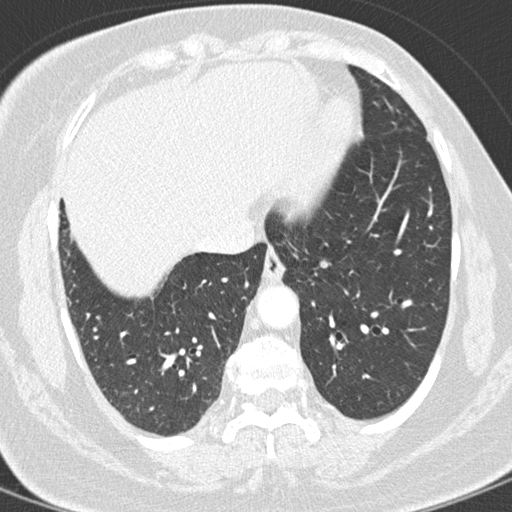
Slice 109/298 of a chest CT, counting up from the lowest; image width 280 mm, slice thickness 1.00 mm. Pulmonary nodule outlined by three of the four readers; box left=320, top=260, right=329, bottom=269 (the union of the readers' outlines on this slice); the three outlines give a longest diameter on this slice between 4.7 and 5.2 mm. Ratings across the readers, for the whole nodule: texture from 4/5 to 5/5 (solid) across the three readers; margin from 3/5 to 5/5 (circumscribed) across the three readers; sphericity from 3/5 (ovoid) to 5/5 (round) across the three readers; calcification absent, all three readers agreeing; internal structure soft tissue from all three readers; subtlety rated between 1 and 3 out of 5 by the three readers; malignancy likelihood 2–3/5 (the readers disagree). Scale key (1–5): texture non-solid→solid, margin indistinct→circumscribed, sphericity linear→round, subtlety extremely subtle→obvious, malignancy likelihood highly unlikely→highly suspicious of cancer. Box edges are in pixels from the top-left corner of the image.
Scan settings: 120 kVp, B45f reconstruction kernel.